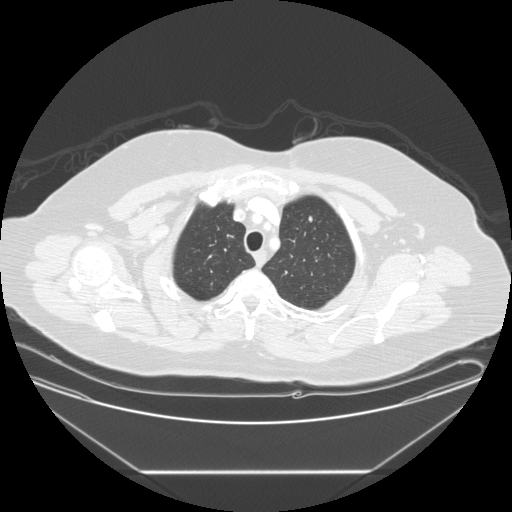
This is axial slice 191 of 225 (slice 1 is the lowest) of a chest CT; the image is 424 mm wide and the slice is 1.25 mm thick. Pulmonary nodule at left=307, top=215, right=313, bottom=223 (box = the union of the readers' outlines on this slice), outlined by all four readers; longest diameter on this slice 6.3 mm on average over the four outlines (5.6–7.1 mm). The readers' prevailing ratings and who disagreed, for the whole nodule: texture 5/5 (solid) from all four readers; margin split among the readers: 4/5 (two), 5/5 (circumscribed) (two); sphericity 4/5 by three of four readers; the rest gave 5/5 (round) (one); calcification absent, all four readers agreeing; internal structure soft tissue, all four readers agreeing; subtlety split among the readers: 2/5 (one), 3/5 (one), 4/5 (one), 5/5 (one); most readers (three of four) put malignancy likelihood at 3/5, others 2/5 (one). Scale key (1–5): texture non-solid→solid, margin indistinct→circumscribed, sphericity linear→round, subtlety extremely subtle→obvious, malignancy likelihood highly unlikely→highly suspicious of cancer. Box edges are in pixels from the top-left corner of the image.
Scan settings: 120 kVp, STANDARD reconstruction kernel.